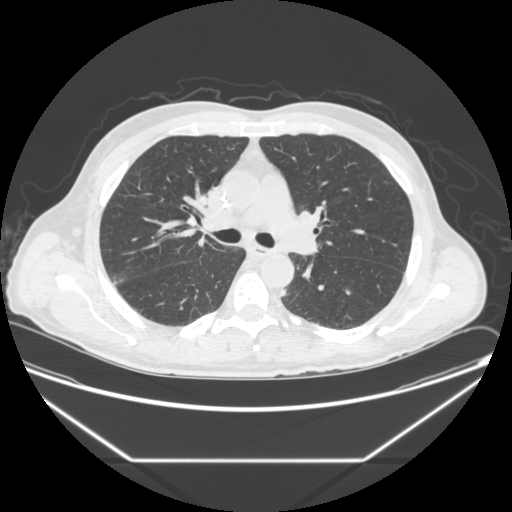
Axial slice 140 of 251 of a chest CT (slice 1 is the lowest), reconstructed with the STANDARD kernel at 120 kVp; 1.25 mm slice thickness and 414 mm image width.
Pulmonary nodule at left=281, top=289, right=286, bottom=296 (box = the union of the readers' outlines on this slice), outlined by three of the four readers; longest diameter on this slice 6.2 mm on average over the three outlines (6.2–6.3 mm). Ratings, by the readers' most common answer with dissent counted, for the whole nodule: texture 5/5 (solid) from all three readers; most readers (two of three) put margin at 4/5, others 5/5 (circumscribed) (one); sphericity split among the readers: 3/5 (ovoid) (one), 4/5 (one), 5/5 (round) (one); calcification absent, all three readers agreeing; internal structure soft tissue, all three readers agreeing; subtlety split among the readers: 1/5 (one), 2/5 (one), 5/5 (one); malignancy likelihood 3/5 by two of three readers; the rest gave 2/5 (one). Scale key (1–5): texture non-solid→solid, margin indistinct→circumscribed, sphericity linear→round, subtlety extremely subtle→obvious, malignancy likelihood highly unlikely→highly suspicious of cancer. Box edges are in pixels from the top-left corner of the image.